One axial slice (74 of 206, counting up from the lowest) of a chest CT acquired at 120 kVp with the STANDARD kernel; the image is 460 mm wide and the slice is 1.25 mm thick.
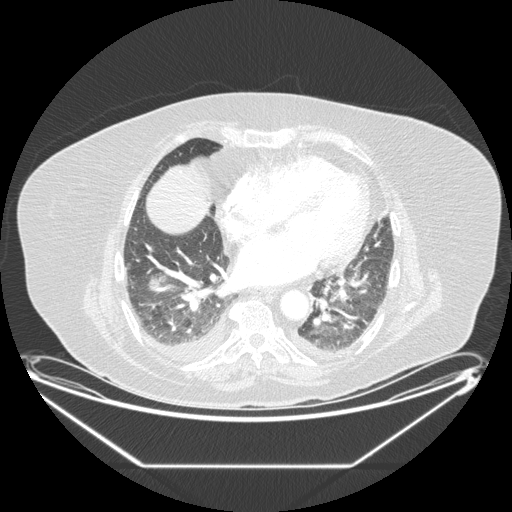
Pulmonary nodule at left=148, top=273, right=179, bottom=295 (box = the union of the readers' outlines on this slice), outlined by all four readers; longest diameter on this slice 20.2 mm on average over the four outlines (14.9–28.6 mm). Ratings, by the readers' most common answer with dissent counted, for the whole nodule: most readers (three of four) put texture at 5/5 (solid), others 4/5 (one); margin 4/5, all four readers agreeing; most readers (three of four) put sphericity at 3/5 (ovoid), others 5/5 (round) (one); calcification absent from all four readers; internal structure soft tissue from all four readers; most readers (three of four) put subtlety at 5/5, others 4/5 (one); malignancy likelihood 5/5 by two of four readers; the rest gave 3/5 (one), 4/5 (one). Scale key (1–5): texture non-solid→solid, margin indistinct→circumscribed, sphericity linear→round, subtlety extremely subtle→obvious, malignancy likelihood highly unlikely→highly suspicious of cancer. Box edges are in pixels from the top-left corner of the image.